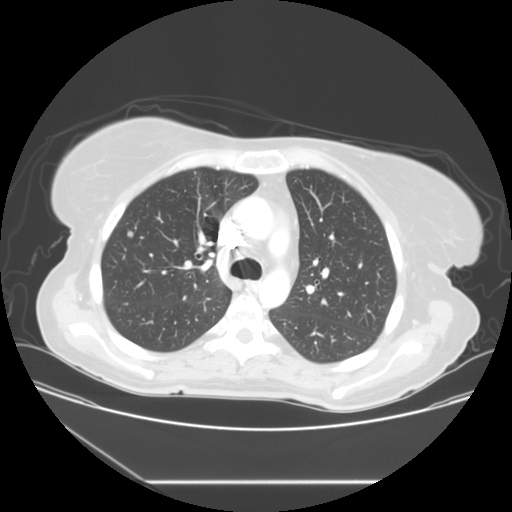
This is axial slice 84 of 117 (slice 1 is the lowest) of a chest CT; the image is 400 mm wide and the slice is 2.50 mm thick. Pulmonary nodule, outlined by all four readers. Box on this slice left=126, top=230, right=134, bottom=238, the union of the readers' outlines on this slice; longest diameter on this slice 6.1 mm on average over the four outlines (4.6–7.8 mm). Ratings, by the readers' most common answer with dissent counted, for the whole nodule: texture 5/5 (solid), all four readers agreeing; margin 5/5 (circumscribed) by three of four readers; the rest gave 4/5 (one); sphericity 5/5 (round) by three of four readers; the rest gave 4/5 (one); calcification absent from all four readers; internal structure soft tissue, all four readers agreeing; most readers (three of four) put subtlety at 3/5, others 4/5 (one); malignancy likelihood split among the readers: 2/5 (two), 3/5 (two). Scale key (1–5): texture non-solid→solid, margin indistinct→circumscribed, sphericity linear→round, subtlety extremely subtle→obvious, malignancy likelihood highly unlikely→highly suspicious of cancer. Box edges are in pixels from the top-left corner of the image.
Acquired at 120 kVp and reconstructed with the STANDARD kernel.